One axial slice (148 of 255, counting up from the lowest) of a chest CT acquired at 120 kVp with the BONE kernel; the image is 335 mm wide and the slice is 1.25 mm thick.
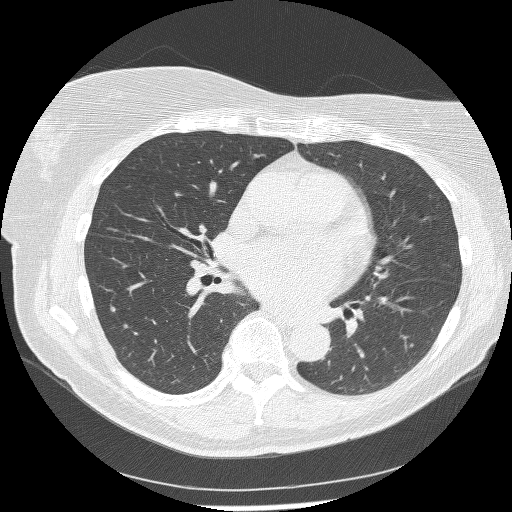
Pulmonary nodule at left=174, top=191, right=183, bottom=198 (box = that reader's outline on this slice), outlined by one of the four readers; longest diameter on this slice 6.2 mm. That reader's ratings, for the whole nodule: texture 2/5; margin 3/5; sphericity 3/5 (ovoid); calcification absent; internal structure soft tissue; subtlety 3/5; malignancy likelihood 3/5. Scale key (1–5): texture non-solid→solid, margin indistinct→circumscribed, sphericity linear→round, subtlety extremely subtle→obvious, malignancy likelihood highly unlikely→highly suspicious of cancer. Box edges are in pixels from the top-left corner of the image.